Chest CT, axial plane, 120 kVp, kernel STANDARD. Slice 247/369 from the bottom of the scan; thickness 1.25 mm; image width 360 mm.
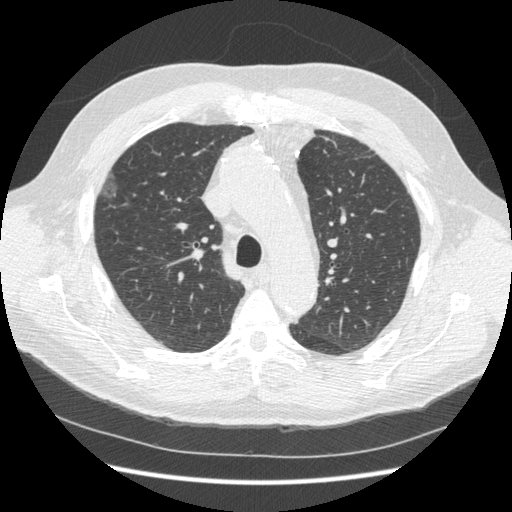
Pulmonary nodule at left=100, top=171, right=117, bottom=199 (box = that reader's outline on this slice), outlined by one of the four readers; longest diameter on this slice 19.8 mm. Ratings by that reader, for the whole nodule: texture 1/5 (non-solid); margin 1/5 (indistinct); sphericity 3/5 (ovoid); calcification absent; internal structure soft tissue; subtlety 3/5; malignancy likelihood 3/5. Scale key (1–5): texture non-solid→solid, margin indistinct→circumscribed, sphericity linear→round, subtlety extremely subtle→obvious, malignancy likelihood highly unlikely→highly suspicious of cancer. Box edges are in pixels from the top-left corner of the image.